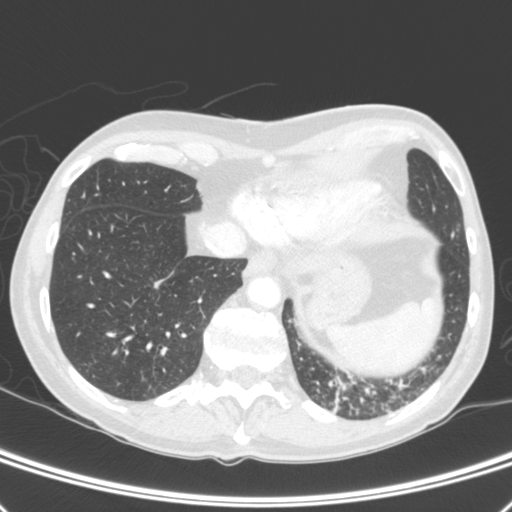
Axial slice 93 of 392 of a chest CT (slice 1 is the lowest), reconstructed with the C kernel at 120 kVp; 1.50 mm slice thickness and 327 mm image width.
Pulmonary nodule, outlined by three of the four readers. Box on this slice left=153, top=281, right=162, bottom=289, the union of the readers' outlines on this slice; longest diameter on this slice 5.6 mm on average over the three outlines (4.9–6.8 mm). Ratings, by the readers' most common answer with dissent counted, for the whole nodule: texture 5/5 (solid), all three readers agreeing; most readers (two of three) put margin at 5/5 (circumscribed), others 3/5 (one); sphericity 3/5 (ovoid) from all three readers; calcification absent from all three readers; internal structure soft tissue, all three readers agreeing; subtlety 4/5 by two of three readers; the rest gave 5/5 (one); most readers (two of three) put malignancy likelihood at 2/5, others 4/5 (one). Scale key (1–5): texture non-solid→solid, margin indistinct→circumscribed, sphericity linear→round, subtlety extremely subtle→obvious, malignancy likelihood highly unlikely→highly suspicious of cancer. Box edges are in pixels from the top-left corner of the image.